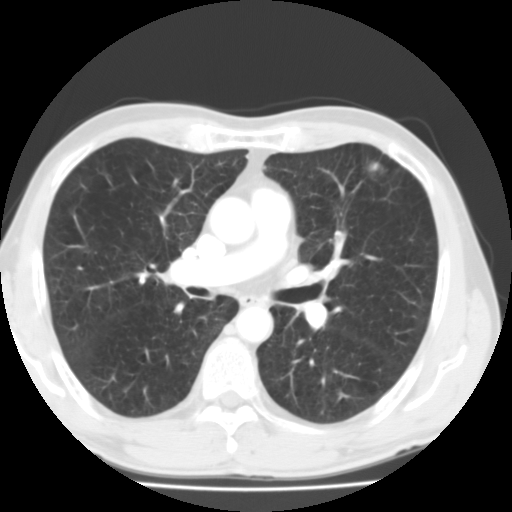
Chest CT, axial plane, 135 kVp, kernel FC01. Slice 67/119 from the bottom of the scan; thickness 3.00 mm; image width 328 mm.
Pulmonary nodule outlined by all four readers, three of them on this slice; box left=368, top=161, right=387, bottom=178 (the union of the readers' outlines on this slice); median longest diameter on this slice 8.9 mm (readers' outlines 7.5–13.0 mm). Ratings, median across the readers with their spread, for the whole nodule: texture 5/5 (solid) from all four readers; margin 5/5 (circumscribed) at the median of four readers, spread 4/5 to 5/5 (circumscribed); sphericity 4/5 at the median of four readers, spread 3/5 (ovoid) to 4/5; calcification: absent (three), central calcification (one); internal structure soft tissue, all four readers agreeing; subtlety 5/5, all four readers agreeing; median malignancy likelihood 4/5 (readers ranged 1–5). Scale key (1–5): texture non-solid→solid, margin indistinct→circumscribed, sphericity linear→round, subtlety extremely subtle→obvious, malignancy likelihood highly unlikely→highly suspicious of cancer. Box edges are in pixels from the top-left corner of the image.